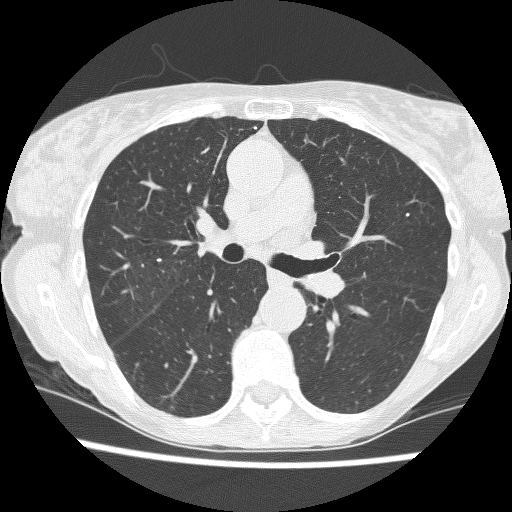
One axial slice (144 of 240, counting up from the lowest) of a chest CT acquired at 120 kVp with the BONE kernel; the image is 290 mm wide and the slice is 1.25 mm thick.
No nodule 3 mm or larger was outlined here by any reader.